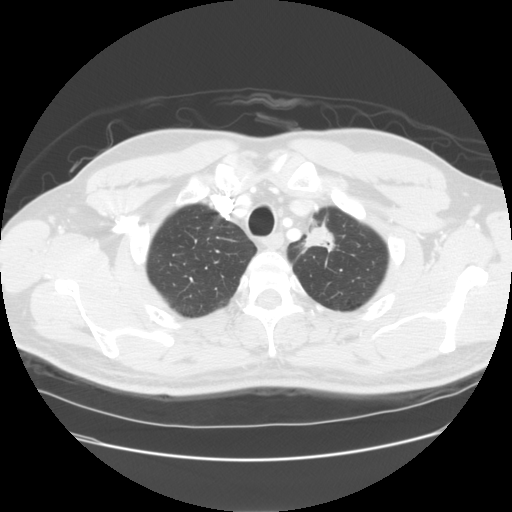
Slice 120/137 of a chest CT, counting up from the lowest; image width 380 mm, slice thickness 2.50 mm. Pulmonary nodule at left=292, top=211, right=335, bottom=260 (box = the union of the readers' outlines on this slice), outlined by all four readers; longest diameter on this slice 31.4 mm on average over the four outlines (25.3–43.8 mm). Ratings, by the readers' most common answer with dissent counted, for the whole nodule: most readers (three of four) put texture at 5/5 (solid), others 4/5 (one); margin 4/5 by two of four readers; the rest gave 2/5 (one), 3/5 (one); sphericity 3/5 (ovoid) by two of four readers; the rest gave 4/5 (one), 5/5 (round) (one); calcification absent from all four readers; internal structure soft tissue, all four readers agreeing; subtlety 5/5 from all four readers; malignancy likelihood 5/5 by three of four readers; the rest gave 4/5 (one). Scale key (1–5): texture non-solid→solid, margin indistinct→circumscribed, sphericity linear→round, subtlety extremely subtle→obvious, malignancy likelihood highly unlikely→highly suspicious of cancer. Box edges are in pixels from the top-left corner of the image.
Tube voltage 120 kVp; convolution kernel STANDARD.